One axial slice (95 of 116, counting up from the lowest) of a chest CT acquired at 130 kVp with the B31s kernel; the image is 342 mm wide and the slice is 3.00 mm thick.
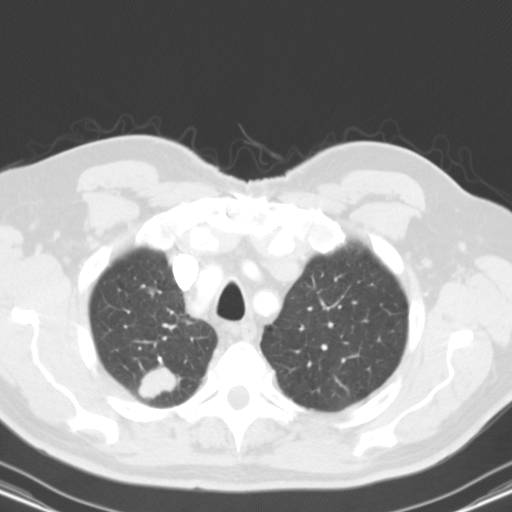
Pulmonary nodule, outlined by three of the four readers. Box on this slice left=137, top=355, right=182, bottom=401, the union of the readers' outlines on this slice; median longest diameter on this slice 29.6 mm (readers' outlines 29.4–32.1 mm). Median ratings and the readers' spread, for the whole nodule: texture 5/5 (solid) from all three readers; margin 4/5, all three readers agreeing; median sphericity 3/5 (ovoid) (readers ranged 2/5 to 4/5); calcification absent, all three readers agreeing; internal structure soft tissue from all three readers; subtlety 5/5, all three readers agreeing; malignancy likelihood 5/5 from all three readers. Scale key (1–5): texture non-solid→solid, margin indistinct→circumscribed, sphericity linear→round, subtlety extremely subtle→obvious, malignancy likelihood highly unlikely→highly suspicious of cancer. Box edges are in pixels from the top-left corner of the image.